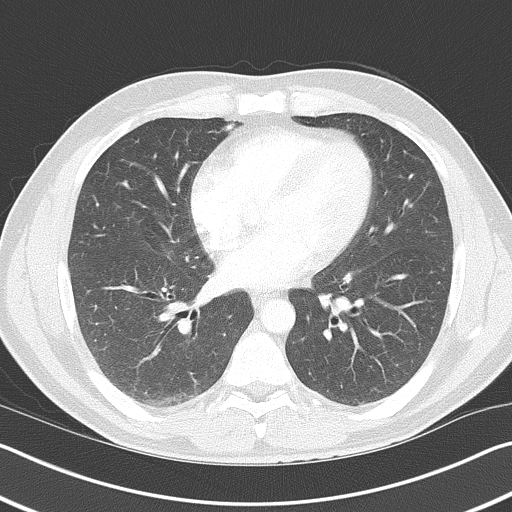
One axial slice (206 of 368, counting up from the lowest) of a chest CT acquired at 120 kVp with the B70f kernel; the image is 338 mm wide and the slice is 2.00 mm thick.
Pulmonary nodule at left=223, top=122, right=238, bottom=132 (box = that reader's outline on this slice), outlined by one of the four readers; longest diameter on this slice 10.9 mm. Ratings by that reader, for the whole nodule: texture 5/5 (solid); margin 5/5 (circumscribed); sphericity 5/5 (round); calcification solid calcification; internal structure soft tissue; subtlety 5/5; malignancy likelihood 1/5. Scale key (1–5): texture non-solid→solid, margin indistinct→circumscribed, sphericity linear→round, subtlety extremely subtle→obvious, malignancy likelihood highly unlikely→highly suspicious of cancer. Box edges are in pixels from the top-left corner of the image.